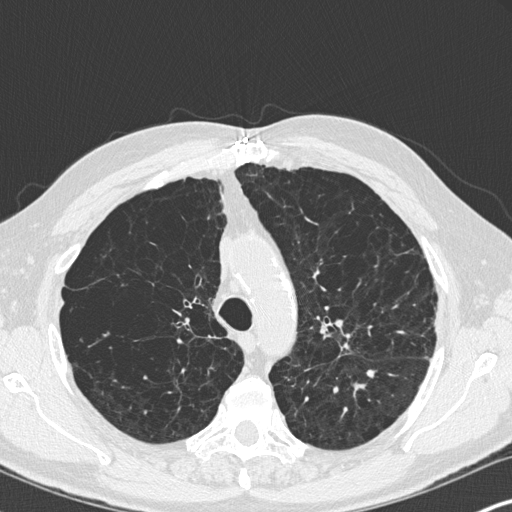
Slice 235/347 of a chest CT, counting up from the lowest; image width 320 mm, slice thickness 1.00 mm. Pulmonary nodule outlined by all four readers; box left=366, top=369, right=376, bottom=378 (the union of the readers' outlines on this slice); the four outlines give a longest diameter on this slice between 5.8 and 6.5 mm. The readers' ratings, as ranges where they differ, for the whole nodule: texture 5/5 (solid) from all four readers; margin from 4/5 to 5/5 (circumscribed) across the four readers; sphericity from 2/5 to 4/5 across the four readers; calcification absent, all four readers agreeing; internal structure soft tissue from all four readers; subtlety rated between 3 and 5 out of 5 by the four readers; malignancy likelihood rated between 2 and 3 out of 5 by the four readers. Scale key (1–5): texture non-solid→solid, margin indistinct→circumscribed, sphericity linear→round, subtlety extremely subtle→obvious, malignancy likelihood highly unlikely→highly suspicious of cancer. Box edges are in pixels from the top-left corner of the image.
Tube voltage 120 kVp; convolution kernel B45f.